Chest CT, axial plane, 135 kVp, kernel FC03. Slice 90/136 from the bottom of the scan; thickness 2.00 mm; image width 330 mm.
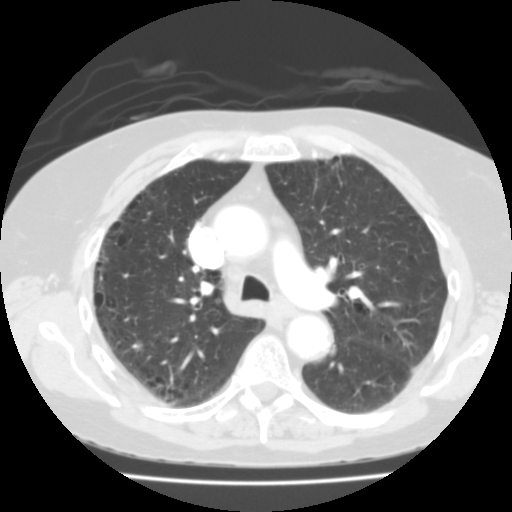
Pulmonary nodule at left=134, top=340, right=143, bottom=348 (box = the union of the readers' outlines on this slice), outlined by all four readers, three of them on this slice; median longest diameter on this slice 5.2 mm (readers' outlines 4.3–5.8 mm). Median ratings and the readers' spread, for the whole nodule: median texture 4.5/5 (readers ranged 4/5 to 5/5 (solid)); median margin 3.5/5 (readers ranged 3/5 to 5/5 (circumscribed)); median sphericity 4/5 (readers ranged 3/5 (ovoid) to 5/5 (round)); calcification absent, all four readers agreeing; internal structure soft tissue, all four readers agreeing; median subtlety 3.5/5 (readers ranged 3–5); malignancy likelihood 3/5 at the median of four readers, spread 2–4. Scale key (1–5): texture non-solid→solid, margin indistinct→circumscribed, sphericity linear→round, subtlety extremely subtle→obvious, malignancy likelihood highly unlikely→highly suspicious of cancer. Box edges are in pixels from the top-left corner of the image.